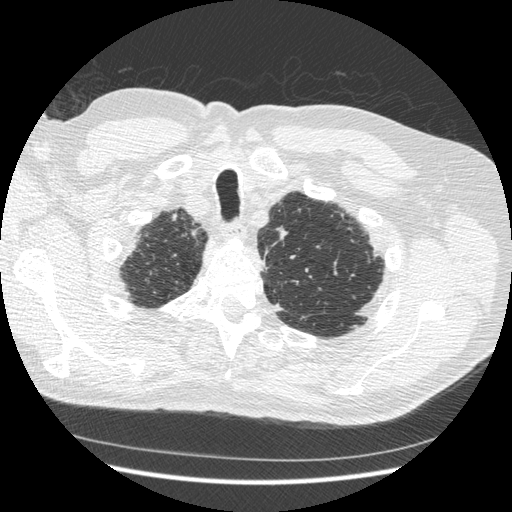
Axial chest CT slice 430 of 497 (counted from the lowest slice); tube voltage 120 kVp, convolution kernel STANDARD; slices 1.25 mm thick, image width 360 mm.
Pulmonary nodule, outlined by one of the four readers. Box on this slice left=280, top=231, right=289, bottom=240, that reader's outline on this slice; longest diameter on this slice 8.9 mm. Ratings by that reader, for the whole nodule: texture 5/5 (solid); margin 5/5 (circumscribed); sphericity 2/5; calcification absent; internal structure soft tissue; subtlety 3/5; malignancy likelihood 2/5. Scale key (1–5): texture non-solid→solid, margin indistinct→circumscribed, sphericity linear→round, subtlety extremely subtle→obvious, malignancy likelihood highly unlikely→highly suspicious of cancer. Box edges are in pixels from the top-left corner of the image.